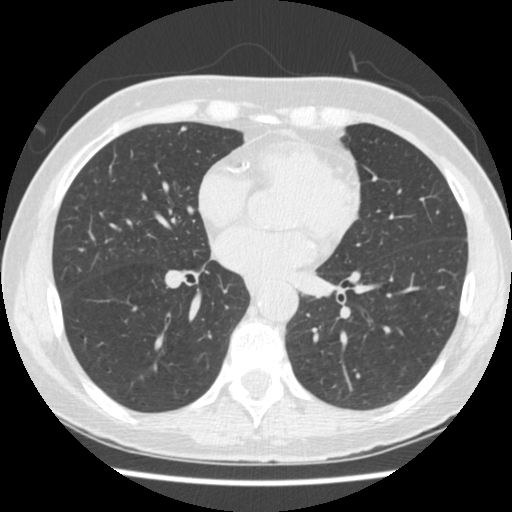
Axial slice 215 of 481 of a chest CT (slice 1 is the lowest), reconstructed with the STANDARD kernel at 120 kVp; 1.25 mm slice thickness and 310 mm image width.
Pulmonary nodule outlined by all four readers; box left=180, top=125, right=187, bottom=131 (the union of the readers' outlines on this slice); longest diameter on this slice 3.9 mm on average over the four outlines (2.7–4.9 mm). Ratings, by the readers' most common answer with dissent counted, for the whole nodule: most readers (three of four) put texture at 5/5 (solid), others 4/5 (one); margin split among the readers: 4/5 (two), 5/5 (circumscribed) (two); sphericity 5/5 (round) by two of four readers; the rest gave 3/5 (ovoid) (one), 4/5 (one); calcification absent, all four readers agreeing; internal structure soft tissue, all four readers agreeing; subtlety 4/5 by two of four readers; the rest gave 3/5 (one), 5/5 (one); malignancy likelihood 2/5 by three of four readers; the rest gave 3/5 (one). Scale key (1–5): texture non-solid→solid, margin indistinct→circumscribed, sphericity linear→round, subtlety extremely subtle→obvious, malignancy likelihood highly unlikely→highly suspicious of cancer. Box edges are in pixels from the top-left corner of the image.